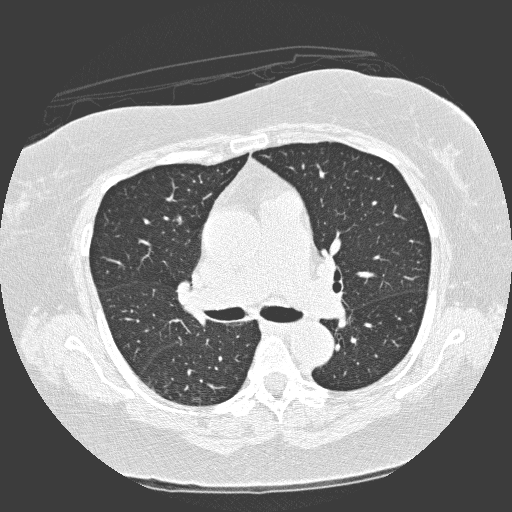
Axial chest CT slice 197 of 300 (counted from the lowest slice); tube voltage 120 kVp, convolution kernel D; slices 1.00 mm thick, image width 335 mm.
Pulmonary nodule at left=178, top=217, right=181, bottom=223 (box = that reader's outline on this slice), outlined by one of the four readers; longest diameter on this slice 4.1 mm. That reader's ratings, for the whole nodule: texture 3/5 (part-solid); margin 4/5; sphericity 2/5; calcification absent; internal structure soft tissue; subtlety 3/5; malignancy likelihood 2/5. Scale key (1–5): texture non-solid→solid, margin indistinct→circumscribed, sphericity linear→round, subtlety extremely subtle→obvious, malignancy likelihood highly unlikely→highly suspicious of cancer. Box edges are in pixels from the top-left corner of the image.